Chest CT, axial plane, 120 kVp, kernel B30f. Slice 85/187 from the bottom of the scan; thickness 2.00 mm; image width 380 mm.
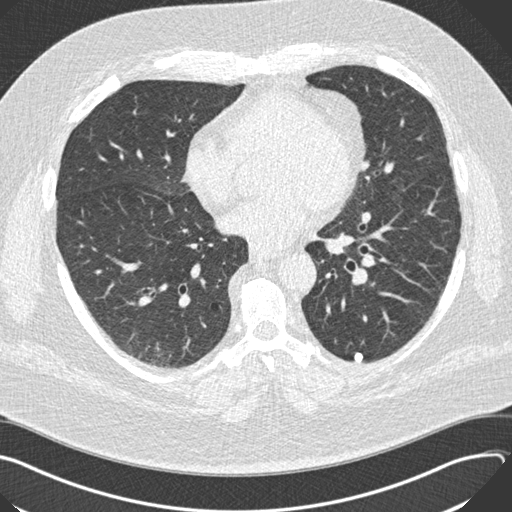
Pulmonary nodule outlined by all four readers; box left=353, top=351, right=364, bottom=363 (the union of the readers' outlines on this slice); median longest diameter on this slice 8.6 mm (readers' outlines 7.3–10.1 mm). Ratings, median across the readers with their spread, for the whole nodule: texture 5/5 (solid) from all four readers; median margin 5/5 (circumscribed) (readers ranged 4/5 to 5/5 (circumscribed)); median sphericity 5/5 (round) (readers ranged 3/5 (ovoid) to 5/5 (round)); calcification: solid calcification (three), absent (one); internal structure soft tissue, all four readers agreeing; median subtlety 5/5 (readers ranged 4–5); median malignancy likelihood 1/5 (readers ranged 1–5). Scale key (1–5): texture non-solid→solid, margin indistinct→circumscribed, sphericity linear→round, subtlety extremely subtle→obvious, malignancy likelihood highly unlikely→highly suspicious of cancer. Box edges are in pixels from the top-left corner of the image.